Chest CT, axial plane, 120 kVp, kernel BONE. Slice 197/238 from the bottom of the scan; thickness 1.25 mm; image width 360 mm.
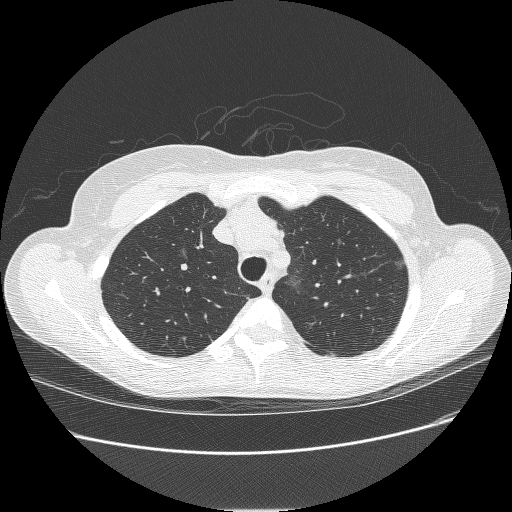
Two pulmonary nodules are outlined on this slice; from the image's left to its right: (1) Pulmonary nodule at left=180, top=247, right=189, bottom=260 (box = the union of the readers' outlines on this slice), outlined by all four readers, two of them on this slice; longest diameter on this slice 9.0–9.8 mm across the two outlines. Ratings across the readers, for the whole nodule: texture from 1/5 (non-solid) to 3/5 (part-solid) across the four readers; margin from 1/5 (indistinct) to 5/5 (circumscribed) across the four readers; sphericity from 3/5 (ovoid) to 5/5 (round) across the four readers; calcification absent, all four readers agreeing; internal structure soft tissue from all four readers; subtlety rated between 2 and 4 out of 5 by the four readers; malignancy likelihood from 2/5 to 4/5 across the four readers. (2) Pulmonary nodule, outlined by all four readers. Box on this slice left=394, top=260, right=406, bottom=270, the union of the readers' outlines on this slice; longest diameter on this slice 6.0–8.5 mm across the four outlines. Ratings across the readers, for the whole nodule: texture from 1/5 (non-solid) to 3/5 (part-solid) across the four readers; margin from 1/5 (indistinct) to 4/5 across the four readers; sphericity 4/5, all four readers agreeing; calcification absent, all four readers agreeing; internal structure soft tissue, all four readers agreeing; subtlety from 2/5 to 4/5 across the four readers; malignancy likelihood rated between 3 and 4 out of 5 by the four readers. Scale key (1–5): texture non-solid→solid, margin indistinct→circumscribed, sphericity linear→round, subtlety extremely subtle→obvious, malignancy likelihood highly unlikely→highly suspicious of cancer. Box edges are in pixels from the top-left corner of the image.